Axial slice 134 of 235 of a chest CT (slice 1 is the lowest), reconstructed with the BONE kernel at 120 kVp; 1.25 mm slice thickness and 275 mm image width.
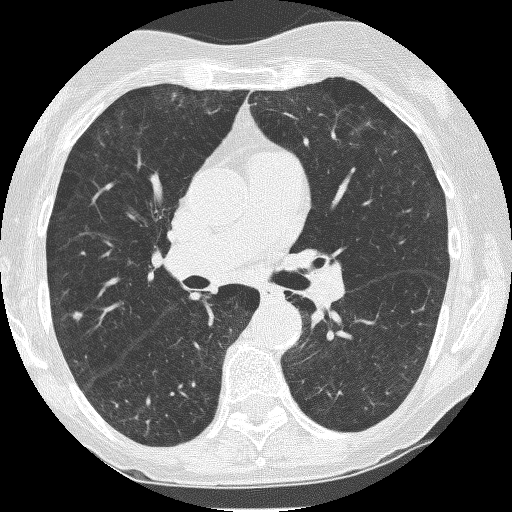
Pulmonary nodule at left=72, top=312, right=82, bottom=321 (box = the union of the readers' outlines on this slice), outlined by two of the four readers; longest diameter on this slice 5.4 mm on average over the two outlines (5.1–5.6 mm). Ratings, by the readers' most common answer with dissent counted, for the whole nodule: texture 5/5 (solid), both readers agreeing; margin split among the readers: 3/5 (one), 4/5 (one); sphericity split among the readers: 3/5 (ovoid) (one), 4/5 (one); calcification absent, both readers agreeing; internal structure soft tissue from both readers; subtlety split among the readers: 2/5 (one), 3/5 (one); malignancy likelihood 3/5 from both readers. Scale key (1–5): texture non-solid→solid, margin indistinct→circumscribed, sphericity linear→round, subtlety extremely subtle→obvious, malignancy likelihood highly unlikely→highly suspicious of cancer. Box edges are in pixels from the top-left corner of the image.